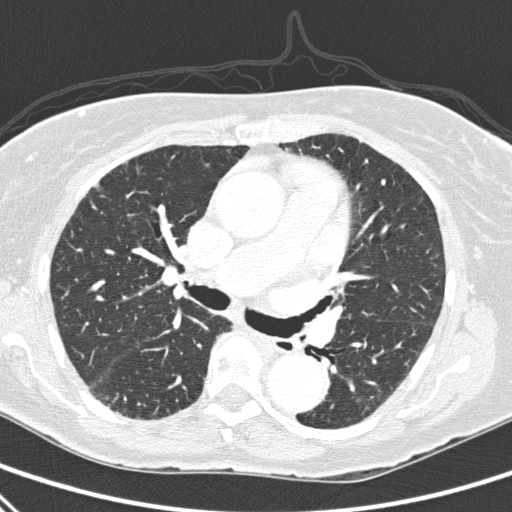
Axial chest CT slice 187 of 310 (counted from the lowest slice); tube voltage 120 kVp, convolution kernel D; slices 1.00 mm thick, image width 329 mm.
Pulmonary nodule at left=94, top=183, right=99, bottom=188 (box = the union of the readers' outlines on this slice), outlined by two of the four readers; longest diameter on this slice 3.7–4.5 mm across the two outlines. The readers' ratings, as ranges where they differ, for the whole nodule: texture 5/5 (solid), both readers agreeing; margin from 4/5 to 5/5 (circumscribed) across the two readers; sphericity from 2/5 to 4/5 across the two readers; calcification split among the readers: absent (one), non-central calcification (one); internal structure soft tissue, both readers agreeing; subtlety 5/5 from both readers; malignancy likelihood from 1/5 to 3/5 across the two readers. Scale key (1–5): texture non-solid→solid, margin indistinct→circumscribed, sphericity linear→round, subtlety extremely subtle→obvious, malignancy likelihood highly unlikely→highly suspicious of cancer. Box edges are in pixels from the top-left corner of the image.